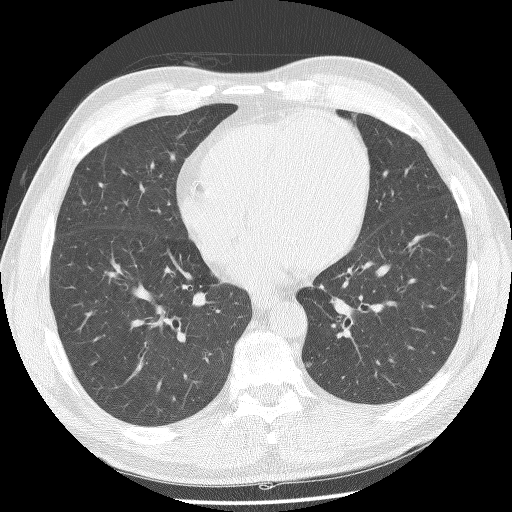
Axial chest CT slice 56 of 132 (counted from the lowest slice); tube voltage 140 kVp, convolution kernel BONE; slices 2.50 mm thick, image width 360 mm.
Pulmonary nodule outlined by two of the four readers; box left=305, top=362, right=312, bottom=367 (the union of the readers' outlines on this slice); longest diameter on this slice 5.3 mm on average over the two outlines (5.1–5.5 mm). The readers' prevailing ratings and who disagreed, for the whole nodule: texture 5/5 (solid), both readers agreeing; margin split among the readers: 4/5 (one), 5/5 (circumscribed) (one); sphericity split among the readers: 3/5 (ovoid) (one), 4/5 (one); calcification absent, both readers agreeing; internal structure soft tissue, both readers agreeing; subtlety split among the readers: 4/5 (one), 5/5 (one); malignancy likelihood split among the readers: 2/5 (one), 3/5 (one). Scale key (1–5): texture non-solid→solid, margin indistinct→circumscribed, sphericity linear→round, subtlety extremely subtle→obvious, malignancy likelihood highly unlikely→highly suspicious of cancer. Box edges are in pixels from the top-left corner of the image.